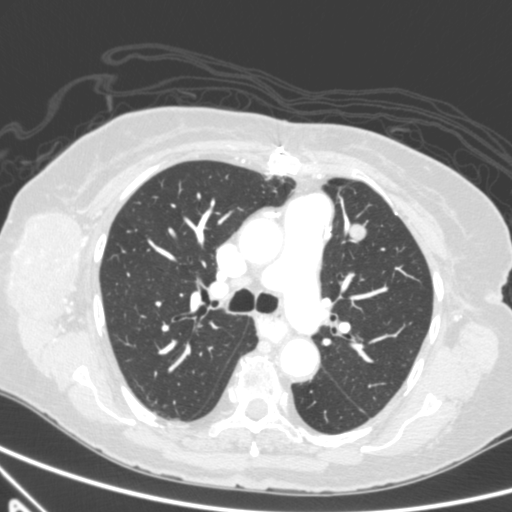
This is axial slice 371 of 590 (slice 1 is the lowest) of a chest CT; the image is 321 mm wide and the slice is 0.90 mm thick. Pulmonary nodule outlined by all four readers; box left=348, top=224, right=367, bottom=242 (the union of the readers' outlines on this slice); median longest diameter on this slice 11.6 mm (readers' outlines 10.8–12.7 mm). Ratings, median across the readers with their spread, for the whole nodule: texture 5/5 (solid) from all four readers; margin 4/5 at the median of four readers, spread 3/5 to 5/5 (circumscribed); median sphericity 3.5/5 (readers ranged 3/5 (ovoid) to 4/5); calcification absent from all four readers; internal structure soft tissue from all four readers; subtlety 5/5 at the median of four readers, spread 4–5; malignancy likelihood 4/5 at the median of four readers, spread 3–5. Scale key (1–5): texture non-solid→solid, margin indistinct→circumscribed, sphericity linear→round, subtlety extremely subtle→obvious, malignancy likelihood highly unlikely→highly suspicious of cancer. Box edges are in pixels from the top-left corner of the image.
Scan settings: 120 kVp, B reconstruction kernel.